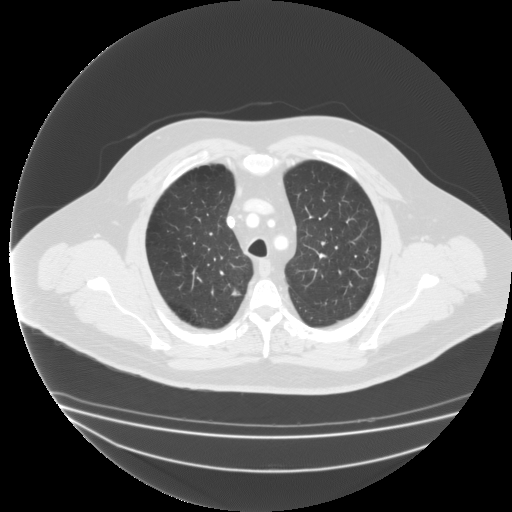
Axial chest CT slice 148 of 183 (counted from the lowest slice); 2.00 mm thick, image width 484 mm. Pulmonary nodule, outlined by three of the four readers. Box on this slice left=231, top=287, right=241, bottom=297, the union of the readers' outlines on this slice; median longest diameter on this slice 9.6 mm (readers' outlines 9.4–11.5 mm). Ratings, median across the readers with their spread, for the whole nodule: texture 5/5 (solid), all three readers agreeing; median margin 3/5 (readers ranged 3/5 to 4/5); sphericity 4/5, all three readers agreeing; calcification absent from all three readers; internal structure soft tissue from all three readers; median subtlety 5/5 (readers ranged 4–5); malignancy likelihood 4/5 from all three readers. Scale key (1–5): texture non-solid→solid, margin indistinct→circumscribed, sphericity linear→round, subtlety extremely subtle→obvious, malignancy likelihood highly unlikely→highly suspicious of cancer. Box edges are in pixels from the top-left corner of the image.
Tube voltage 135 kVp; convolution kernel FC03.